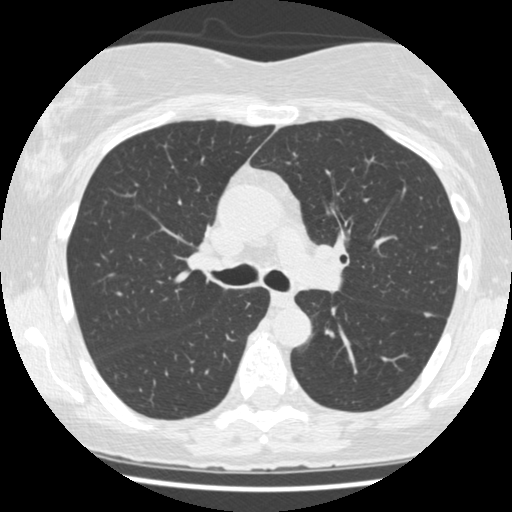
One axial slice (293 of 477, counting up from the lowest) of a chest CT acquired at 120 kVp with the STANDARD kernel; the image is 320 mm wide and the slice is 1.25 mm thick.
Pulmonary nodule at left=423, top=311, right=433, bottom=318 (box = the union of the readers' outlines on this slice), outlined by three of the four readers; the three outlines give a longest diameter on this slice between 3.6 and 6.7 mm. The readers' ratings, as ranges where they differ, for the whole nodule: texture 5/5 (solid), all three readers agreeing; margin 5/5 (circumscribed) from all three readers; sphericity from 4/5 to 5/5 (round) across the three readers; calcification absent from all three readers; internal structure soft tissue, all three readers agreeing; subtlety 3–5/5 (the readers disagree); malignancy likelihood rated between 1 and 3 out of 5 by the three readers. Scale key (1–5): texture non-solid→solid, margin indistinct→circumscribed, sphericity linear→round, subtlety extremely subtle→obvious, malignancy likelihood highly unlikely→highly suspicious of cancer. Box edges are in pixels from the top-left corner of the image.